Axial chest CT slice 100 of 116 (counted from the lowest slice); tube voltage 130 kVp, convolution kernel B31s; slices 3.00 mm thick, image width 342 mm.
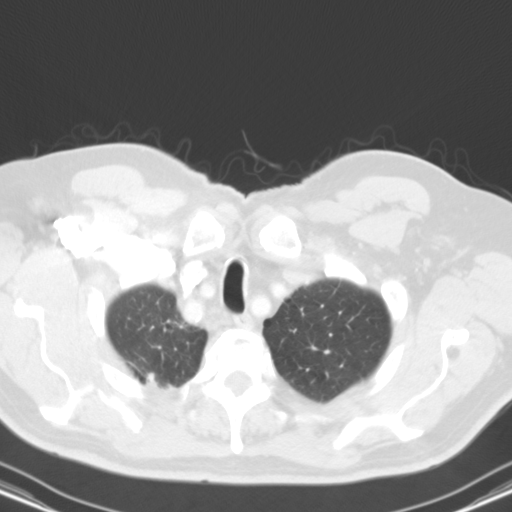
Pulmonary nodule outlined by three of the four readers; box left=143, top=371, right=176, bottom=393 (the union of the readers' outlines on this slice); longest diameter on this slice 21.3 mm on average over the three outlines (20.6–22.7 mm). The readers' prevailing ratings and who disagreed, for the whole nodule: texture 5/5 (solid), all three readers agreeing; margin 4/5, all three readers agreeing; sphericity split among the readers: 2/5 (one), 3/5 (ovoid) (one), 4/5 (one); calcification absent, all three readers agreeing; internal structure soft tissue from all three readers; subtlety 5/5 from all three readers; malignancy likelihood 5/5, all three readers agreeing. Scale key (1–5): texture non-solid→solid, margin indistinct→circumscribed, sphericity linear→round, subtlety extremely subtle→obvious, malignancy likelihood highly unlikely→highly suspicious of cancer. Box edges are in pixels from the top-left corner of the image.